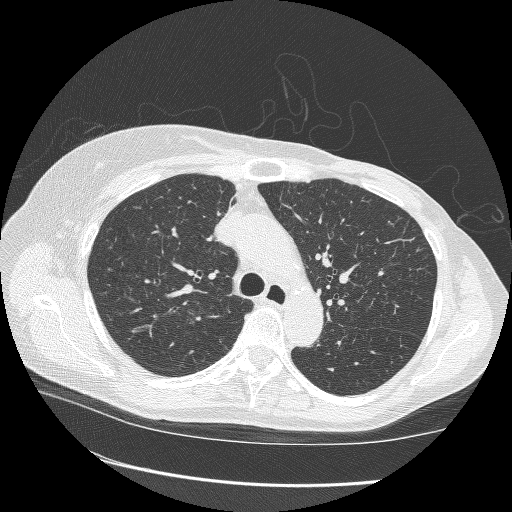
Slice 201/265 of a chest CT, counting up from the lowest; image width 340 mm, slice thickness 1.25 mm. No nodule 3 mm or larger was outlined here by any reader.
Acquired at 120 kVp and reconstructed with the BONE kernel.